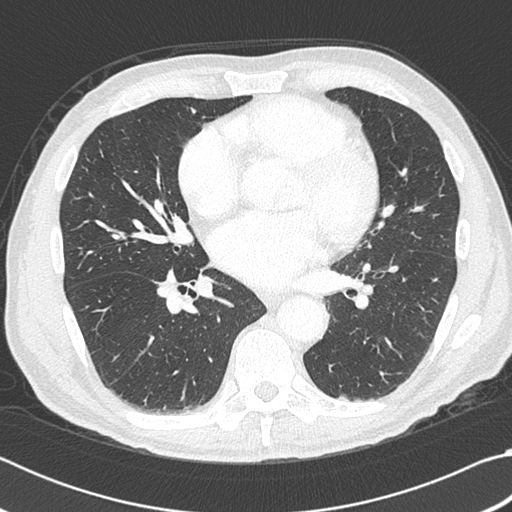
Chest CT, axial plane, 120 kVp, kernel B45f. Slice 196/383 from the bottom of the scan; thickness 1.00 mm; image width 340 mm.
Pulmonary nodule outlined by all four readers, three of them on this slice; box left=189, top=107, right=197, bottom=114 (the union of the readers' outlines on this slice); the three outlines give a longest diameter on this slice between 3.6 and 6.3 mm. The readers' ratings, as ranges where they differ, for the whole nodule: texture 5/5 (solid) from all four readers; margin 5/5 (circumscribed) from all four readers; sphericity from 3/5 (ovoid) to 5/5 (round) across the four readers; calcification: absent (three), solid calcification (one); internal structure soft tissue, all four readers agreeing; subtlety rated between 4 and 5 out of 5 by the four readers; malignancy likelihood 1–4/5 (the readers disagree). Scale key (1–5): texture non-solid→solid, margin indistinct→circumscribed, sphericity linear→round, subtlety extremely subtle→obvious, malignancy likelihood highly unlikely→highly suspicious of cancer. Box edges are in pixels from the top-left corner of the image.